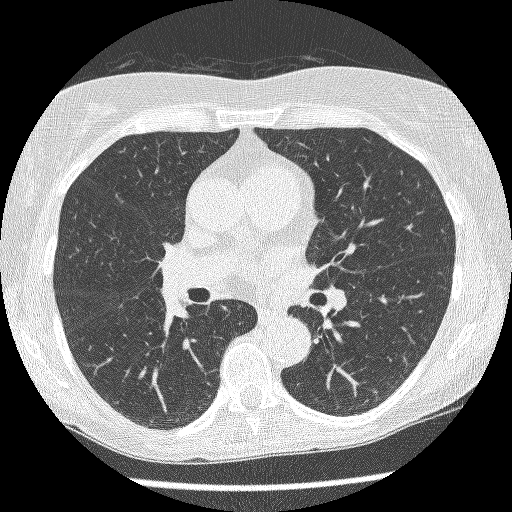
This is axial slice 126 of 230 (slice 1 is the lowest) of a chest CT; the image is 310 mm wide and the slice is 1.25 mm thick. The readers outlined no nodule of 3 mm or more on this slice.
Tube voltage 120 kVp; convolution kernel BONE.